Axial slice 107 of 138 of a chest CT (slice 1 is the lowest), reconstructed with the STANDARD kernel at 120 kVp; 2.50 mm slice thickness and 400 mm image width.
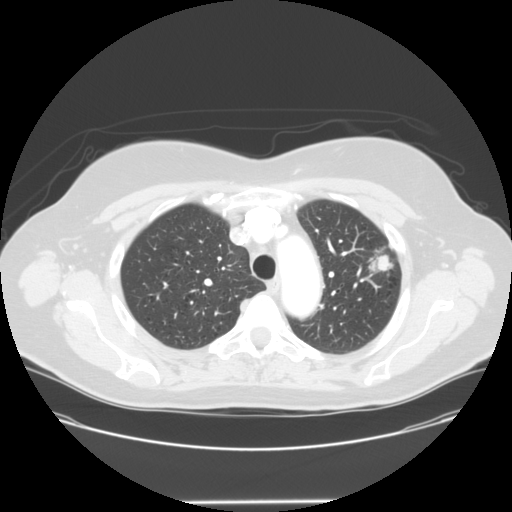
Pulmonary nodule at left=367, top=245, right=395, bottom=274 (box = the union of the readers' outlines on this slice), outlined by all four readers; longest diameter on this slice 21.4 mm on average over the four outlines (18.0–24.9 mm). Ratings, by the readers' most common answer with dissent counted, for the whole nodule: texture 5/5 (solid) by three of four readers; the rest gave 4/5 (one); margin split among the readers: 3/5 (two), 4/5 (two); sphericity 3/5 (ovoid) by three of four readers; the rest gave 5/5 (round) (one); calcification absent from all four readers; internal structure soft tissue from all four readers; subtlety 5/5, all four readers agreeing; most readers (three of four) put malignancy likelihood at 5/5, others 4/5 (one). Scale key (1–5): texture non-solid→solid, margin indistinct→circumscribed, sphericity linear→round, subtlety extremely subtle→obvious, malignancy likelihood highly unlikely→highly suspicious of cancer. Box edges are in pixels from the top-left corner of the image.